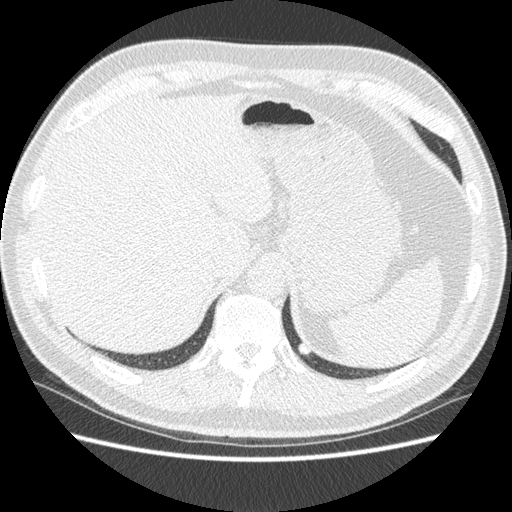
Axial slice 95 of 477 of a chest CT (slice 1 is the lowest), reconstructed with the STANDARD kernel at 120 kVp; 1.25 mm slice thickness and 360 mm image width.
Pulmonary nodule, outlined by all four readers. Box on this slice left=297, top=343, right=311, bottom=356, the union of the readers' outlines on this slice; longest diameter on this slice 9.0–11.1 mm across the four outlines. The readers' ratings, as ranges where they differ, for the whole nodule: texture 5/5 (solid) from all four readers; margin from 4/5 to 5/5 (circumscribed) across the four readers; sphericity from 3/5 (ovoid) to 5/5 (round) across the four readers; calcification split among the readers: solid calcification (one), non-central calcification (one), central calcification (one), absent (one); internal structure soft tissue from all four readers; subtlety rated between 3 and 5 out of 5 by the four readers; malignancy likelihood rated between 1 and 2 out of 5 by the four readers. Scale key (1–5): texture non-solid→solid, margin indistinct→circumscribed, sphericity linear→round, subtlety extremely subtle→obvious, malignancy likelihood highly unlikely→highly suspicious of cancer. Box edges are in pixels from the top-left corner of the image.